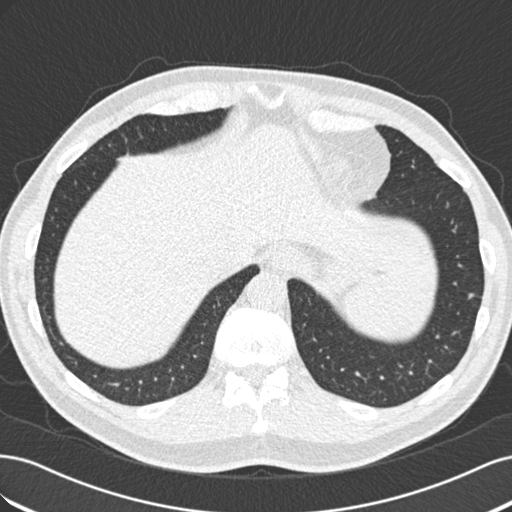
Chest CT, axial plane, 120 kVp, kernel B30f. Slice 61/219 from the bottom of the scan; thickness 2.00 mm; image width 360 mm.
Pulmonary nodule at left=467, top=293, right=474, bottom=299 (box = the union of the readers' outlines on this slice), outlined by two of the four readers; median longest diameter on this slice 4.4 mm (readers' outlines 3.5–5.4 mm). Median ratings and the readers' spread, for the whole nodule: texture 5/5 (solid), both readers agreeing; margin 5/5 (circumscribed) from both readers; sphericity 4.5/5 at the median of two readers, spread 4/5 to 5/5 (round); calcification absent, both readers agreeing; internal structure soft tissue, both readers agreeing; median subtlety 4.5/5 (readers ranged 4–5); median malignancy likelihood 2.5/5 (readers ranged 2–3). Scale key (1–5): texture non-solid→solid, margin indistinct→circumscribed, sphericity linear→round, subtlety extremely subtle→obvious, malignancy likelihood highly unlikely→highly suspicious of cancer. Box edges are in pixels from the top-left corner of the image.